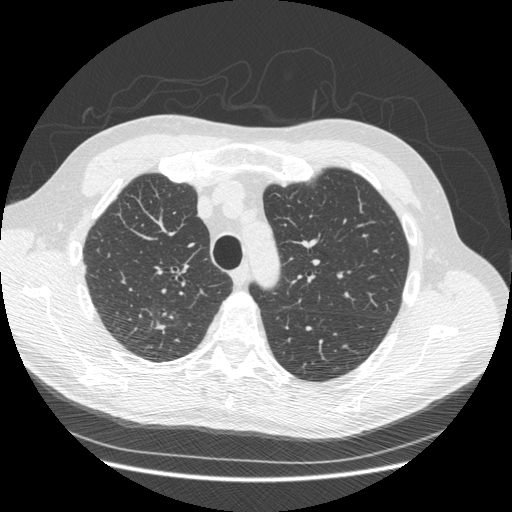
Axial chest CT slice 369 of 493 (counted from the lowest slice); tube voltage 120 kVp, convolution kernel STANDARD; slices 1.25 mm thick, image width 380 mm.
Pulmonary nodule, outlined by three of the four readers, one of them on this slice. Box on this slice left=155, top=321, right=165, bottom=329, the one reader's outline on this slice; longest diameter on this slice 8.7 mm. The readers' ratings, as ranges where they differ, for the whole nodule: texture from 4/5 to 5/5 (solid) across the three readers; margin 3/5 from all three readers; sphericity from 2/5 to 4/5 across the three readers; calcification absent from all three readers; internal structure soft tissue, all three readers agreeing; subtlety from 2/5 to 5/5 across the three readers; malignancy likelihood rated between 2 and 4 out of 5 by the three readers. Scale key (1–5): texture non-solid→solid, margin indistinct→circumscribed, sphericity linear→round, subtlety extremely subtle→obvious, malignancy likelihood highly unlikely→highly suspicious of cancer. Box edges are in pixels from the top-left corner of the image.